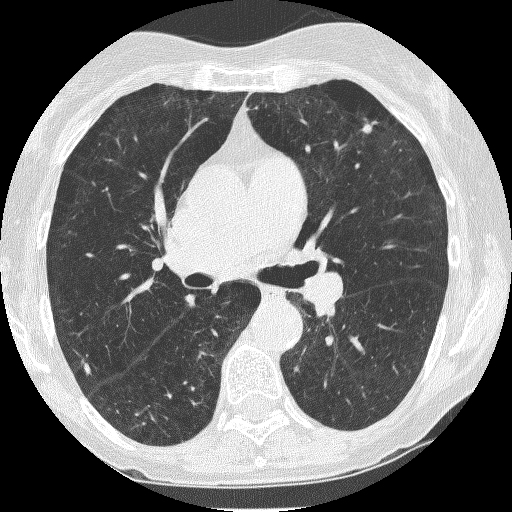
Axial slice 137 of 235 of a chest CT (slice 1 is the lowest), reconstructed with the BONE kernel at 120 kVp; 1.25 mm slice thickness and 275 mm image width.
Two pulmonary nodules are outlined on this slice; from the image's left to its right: (1) Pulmonary nodule at left=83, top=363, right=92, bottom=375 (box = the union of the readers' outlines on this slice), outlined by three of the four readers; longest diameter on this slice 6.5 mm on average over the three outlines (5.6–7.3 mm). Ratings, by the readers' most common answer with dissent counted, for the whole nodule: texture 5/5 (solid) by two of three readers; the rest gave 4/5 (one); margin split among the readers: 3/5 (one), 4/5 (one), 5/5 (circumscribed) (one); sphericity split among the readers: 1/5 (linear) (one), 2/5 (one), 4/5 (one); calcification absent, all three readers agreeing; internal structure soft tissue, all three readers agreeing; subtlety split among the readers: 2/5 (one), 3/5 (one), 4/5 (one); most readers (two of three) put malignancy likelihood at 2/5, others 3/5 (one). (2) Pulmonary nodule outlined by all four readers; box left=361, top=121, right=377, bottom=134 (the union of the readers' outlines on this slice); longest diameter on this slice 6.8 mm on average over the four outlines (5.0–8.9 mm). The readers' prevailing ratings and who disagreed, for the whole nodule: texture 5/5 (solid), all four readers agreeing; margin 4/5 by three of four readers; the rest gave 5/5 (circumscribed) (one); sphericity 4/5 from all four readers; calcification absent from all four readers; internal structure soft tissue from all four readers; subtlety 3/5 by two of four readers; the rest gave 4/5 (one), 5/5 (one); malignancy likelihood 3/5 by two of four readers; the rest gave 2/5 (one), 4/5 (one). Scale key (1–5): texture non-solid→solid, margin indistinct→circumscribed, sphericity linear→round, subtlety extremely subtle→obvious, malignancy likelihood highly unlikely→highly suspicious of cancer. Box edges are in pixels from the top-left corner of the image.